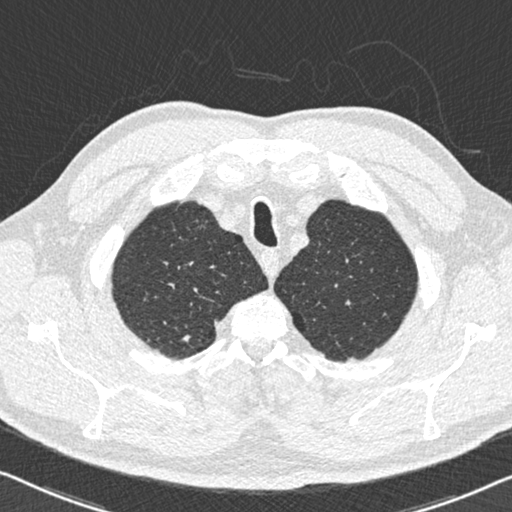
Slice 504/558 of a chest CT, counting up from the lowest; image width 332 mm, slice thickness 0.75 mm. Pulmonary nodule at left=181, top=334, right=191, bottom=343 (box = the union of the readers' outlines on this slice), outlined by all four readers; median longest diameter on this slice 5.5 mm (readers' outlines 4.7–7.0 mm). Ratings, median across the readers with their spread, for the whole nodule: texture 5/5 (solid) at the median of four readers, spread 4/5 to 5/5 (solid); margin 4.5/5 at the median of four readers, spread 4/5 to 5/5 (circumscribed); sphericity 3/5 (ovoid) at the median of four readers, spread 2/5 to 5/5 (round); calcification: absent (three), solid calcification (one); internal structure soft tissue, all four readers agreeing; subtlety 3.5/5 at the median of four readers, spread 3–5; median malignancy likelihood 2/5 (readers ranged 1–3). Scale key (1–5): texture non-solid→solid, margin indistinct→circumscribed, sphericity linear→round, subtlety extremely subtle→obvious, malignancy likelihood highly unlikely→highly suspicious of cancer. Box edges are in pixels from the top-left corner of the image.
Tube voltage 120 kVp; convolution kernel B30f.